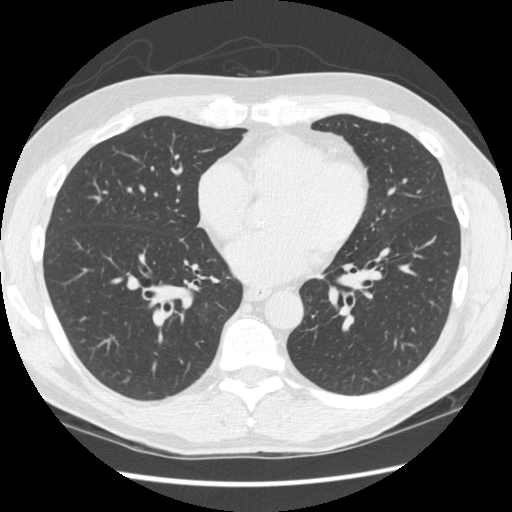
One axial slice (213 of 509, counting up from the lowest) of a chest CT acquired at 120 kVp with the STANDARD kernel; the image is 360 mm wide and the slice is 1.25 mm thick.
None of the four readers outlined a nodule of 3 mm or more on this slice.